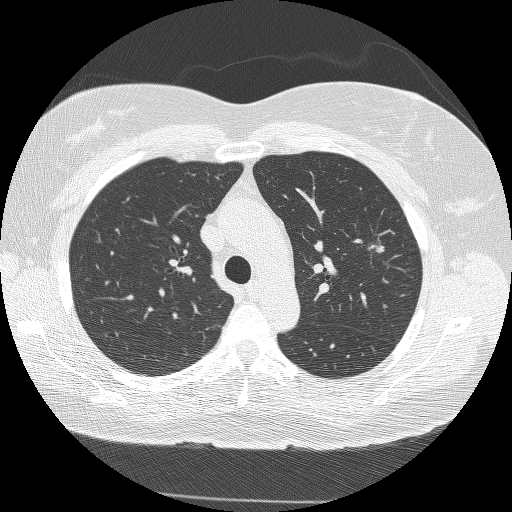
One axial slice (183 of 245, counting up from the lowest) of a chest CT acquired at 120 kVp with the BONE kernel; the image is 340 mm wide and the slice is 1.25 mm thick.
Pulmonary nodule at left=367, top=239, right=385, bottom=254 (box = the union of the readers' outlines on this slice), outlined by all four readers; median longest diameter on this slice 11.0 mm (readers' outlines 8.3–12.8 mm). Ratings, median across the readers with their spread, for the whole nodule: texture 5/5 (solid) at the median of four readers, spread 4/5 to 5/5 (solid); median margin 3.5/5 (readers ranged 3/5 to 4/5); median sphericity 3.5/5 (readers ranged 3/5 (ovoid) to 5/5 (round)); calcification absent, all four readers agreeing; internal structure soft tissue, all four readers agreeing; subtlety 5/5, all four readers agreeing; malignancy likelihood 5/5 from all four readers. Scale key (1–5): texture non-solid→solid, margin indistinct→circumscribed, sphericity linear→round, subtlety extremely subtle→obvious, malignancy likelihood highly unlikely→highly suspicious of cancer. Box edges are in pixels from the top-left corner of the image.